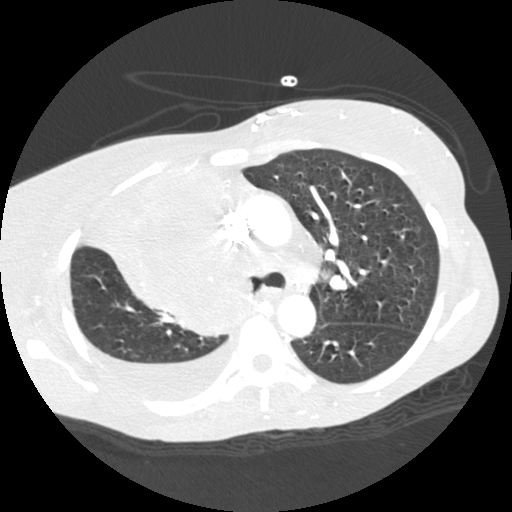
Axial slice 158 of 238 of a chest CT (slice 1 is the lowest), reconstructed with the STANDARD kernel at 120 kVp; 1.25 mm slice thickness and 320 mm image width.
This slice carries no reader outline of a nodule 3 mm or larger.